One axial slice (288 of 730, counting up from the lowest) of a chest CT acquired at 120 kVp with the B30f kernel; the image is 374 mm wide and the slice is 0.60 mm thick.
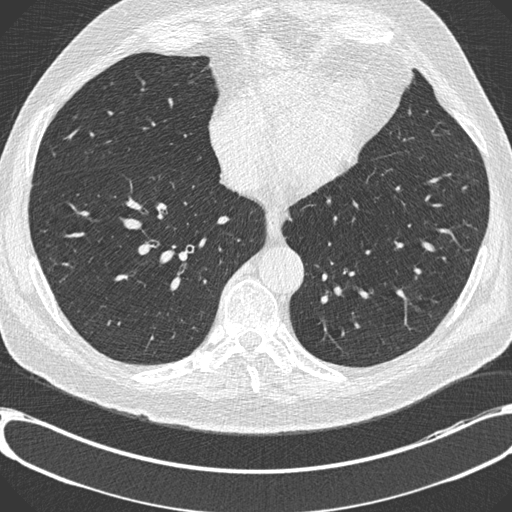
Pulmonary nodule, outlined by one of the four readers. Box on this slice left=416, top=308, right=420, bottom=311, that reader's outline on this slice; longest diameter on this slice 3.7 mm. Ratings by that reader, for the whole nodule: texture 5/5 (solid); margin 5/5 (circumscribed); sphericity 5/5 (round); calcification absent; internal structure soft tissue; subtlety 3/5; malignancy likelihood 2/5. Scale key (1–5): texture non-solid→solid, margin indistinct→circumscribed, sphericity linear→round, subtlety extremely subtle→obvious, malignancy likelihood highly unlikely→highly suspicious of cancer. Box edges are in pixels from the top-left corner of the image.